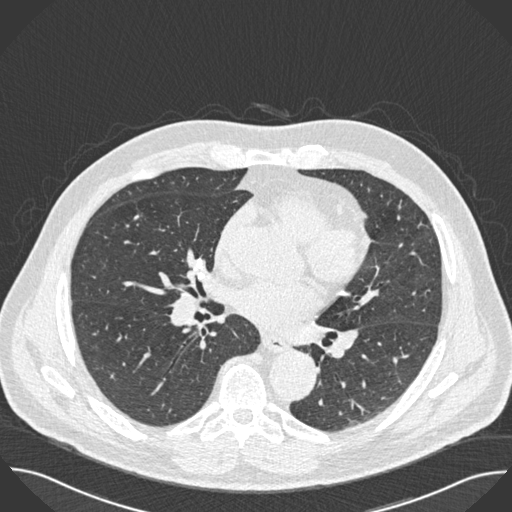
Axial chest CT slice 269 of 493 (counted from the lowest slice); tube voltage 120 kVp, convolution kernel B30f; slices 0.75 mm thick, image width 390 mm.
Pulmonary nodule at left=134, top=215, right=138, bottom=220 (box = the one reader's outline on this slice), outlined by all four readers, one of them on this slice; longest diameter on this slice 4.9 mm. The readers' prevailing ratings and who disagreed, for the whole nodule: texture 5/5 (solid) from all four readers; margin 5/5 (circumscribed) by two of four readers; the rest gave 3/5 (one), 4/5 (one); sphericity 3/5 (ovoid) by two of four readers; the rest gave 4/5 (one), 5/5 (round) (one); calcification solid calcification from all four readers; internal structure soft tissue, all four readers agreeing; subtlety 5/5 by three of four readers; the rest gave 4/5 (one); malignancy likelihood 1/5 from all four readers. Scale key (1–5): texture non-solid→solid, margin indistinct→circumscribed, sphericity linear→round, subtlety extremely subtle→obvious, malignancy likelihood highly unlikely→highly suspicious of cancer. Box edges are in pixels from the top-left corner of the image.